One axial slice (44 of 99, counting up from the lowest) of a chest CT acquired at 135 kVp with the FC01 kernel; the image is 300 mm wide and the slice is 3.00 mm thick.
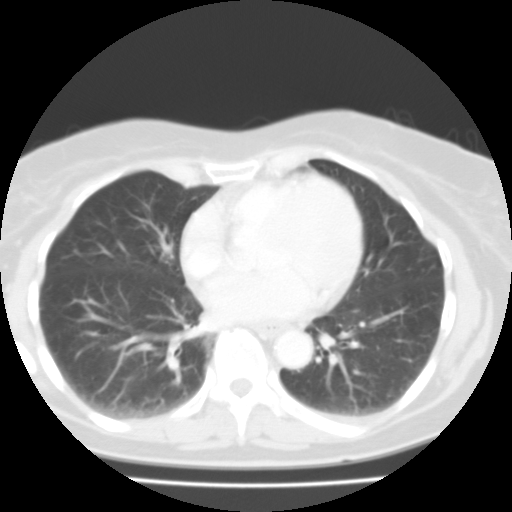
None of the four readers outlined a nodule of 3 mm or more on this slice.